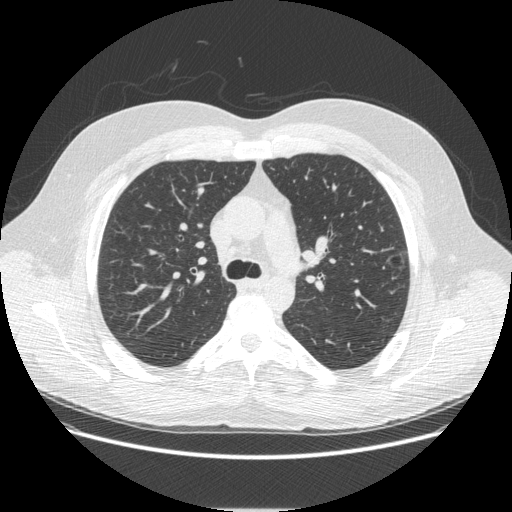
Axial chest CT slice 322 of 497 (counted from the lowest slice); 1.25 mm thick, image width 390 mm. Pulmonary nodule at left=387, top=251, right=407, bottom=270 (box = the union of the readers' outlines on this slice), outlined by all four readers; longest diameter on this slice 16.7 mm on average over the four outlines (15.4–17.5 mm). The readers' prevailing ratings and who disagreed, for the whole nodule: most readers (three of four) put texture at 1/5 (non-solid), others 3/5 (part-solid) (one); margin 3/5 by two of four readers; the rest gave 2/5 (one), 4/5 (one); sphericity 5/5 (round) by two of four readers; the rest gave 3/5 (ovoid) (one), 4/5 (one); calcification absent from all four readers; internal structure split among the readers: air (two), soft tissue (two); subtlety 4/5 by two of four readers; the rest gave 1/5 (one), 5/5 (one); malignancy likelihood split among the readers: 1/5 (one), 2/5 (one), 4/5 (one), 5/5 (one). Scale key (1–5): texture non-solid→solid, margin indistinct→circumscribed, sphericity linear→round, subtlety extremely subtle→obvious, malignancy likelihood highly unlikely→highly suspicious of cancer. Box edges are in pixels from the top-left corner of the image.
Tube voltage 120 kVp; convolution kernel STANDARD.